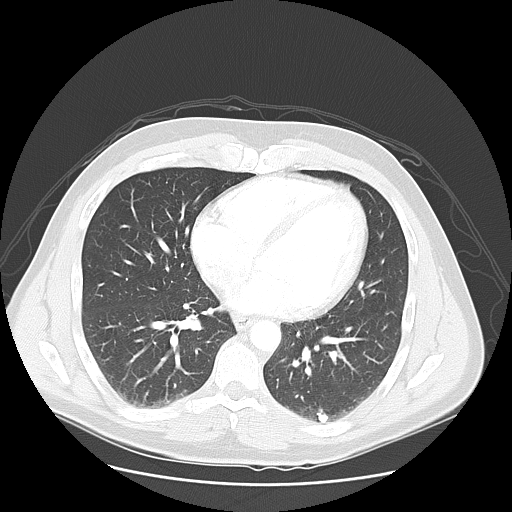
This is axial slice 51 of 119 (slice 1 is the lowest) of a chest CT; the image is 380 mm wide and the slice is 2.50 mm thick. Pulmonary nodule at left=316, top=412, right=329, bottom=423 (box = the union of the readers' outlines on this slice), outlined by all four readers; longest diameter on this slice 9.4 mm on average over the four outlines (8.7–10.1 mm). Ratings, by the readers' most common answer with dissent counted, for the whole nodule: texture 5/5 (solid), all four readers agreeing; margin 5/5 (circumscribed) by three of four readers; the rest gave 4/5 (one); sphericity 3/5 (ovoid) by two of four readers; the rest gave 4/5 (one), 5/5 (round) (one); calcification solid calcification by three of four readers, absent (one); internal structure soft tissue, all four readers agreeing; most readers (three of four) put subtlety at 5/5, others 3/5 (one); most readers (three of four) put malignancy likelihood at 1/5, others 3/5 (one). Scale key (1–5): texture non-solid→solid, margin indistinct→circumscribed, sphericity linear→round, subtlety extremely subtle→obvious, malignancy likelihood highly unlikely→highly suspicious of cancer. Box edges are in pixels from the top-left corner of the image.
Scan settings: 120 kVp, LUNG reconstruction kernel.